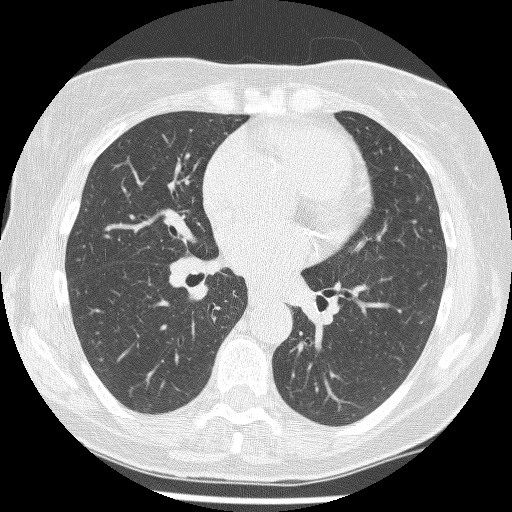
Axial chest CT slice 126 of 241 (counted from the lowest slice); tube voltage 120 kVp, convolution kernel BONE; slices 1.25 mm thick, image width 302 mm.
Pulmonary nodule at left=417, top=300, right=436, bottom=321 (box = the union of the readers' outlines on this slice), outlined by three of the four readers; the three outlines give a longest diameter on this slice between 5.3 and 14.4 mm. Ratings across the readers, for the whole nodule: texture from 1/5 (non-solid) to 2/5 across the three readers; margin from 1/5 (indistinct) to 3/5 across the three readers; sphericity from 3/5 (ovoid) to 4/5 across the three readers; calcification absent, all three readers agreeing; internal structure soft tissue, all three readers agreeing; subtlety rated between 2 and 4 out of 5 by the three readers; malignancy likelihood 3–4/5 (the readers disagree). Scale key (1–5): texture non-solid→solid, margin indistinct→circumscribed, sphericity linear→round, subtlety extremely subtle→obvious, malignancy likelihood highly unlikely→highly suspicious of cancer. Box edges are in pixels from the top-left corner of the image.